Chest CT, axial plane, 120 kVp, kernel STANDARD. Slice 373/465 from the bottom of the scan; thickness 1.25 mm; image width 360 mm.
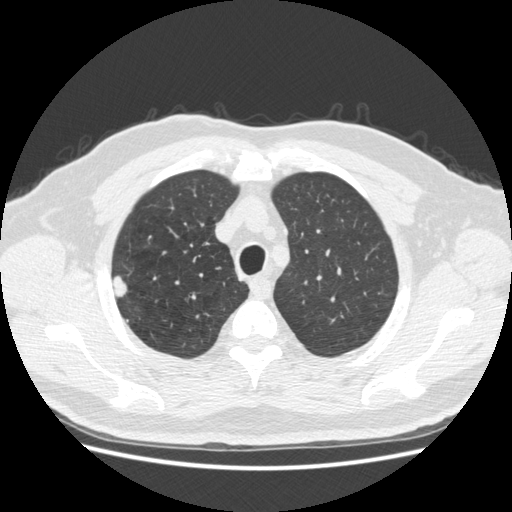
Pulmonary nodule, outlined by all four readers. Box on this slice left=112, top=276, right=130, bottom=298, the union of the readers' outlines on this slice; median longest diameter on this slice 15.8 mm (readers' outlines 13.8–17.5 mm). Ratings, median across the readers with their spread, for the whole nodule: texture 5/5 (solid) from all four readers; median margin 5/5 (circumscribed) (readers ranged 4/5 to 5/5 (circumscribed)); median sphericity 3.5/5 (readers ranged 3/5 (ovoid) to 5/5 (round)); calcification absent from all four readers; internal structure soft tissue, all four readers agreeing; median subtlety 5/5 (readers ranged 4–5); malignancy likelihood 4/5 at the median of four readers, spread 2–5. Scale key (1–5): texture non-solid→solid, margin indistinct→circumscribed, sphericity linear→round, subtlety extremely subtle→obvious, malignancy likelihood highly unlikely→highly suspicious of cancer. Box edges are in pixels from the top-left corner of the image.